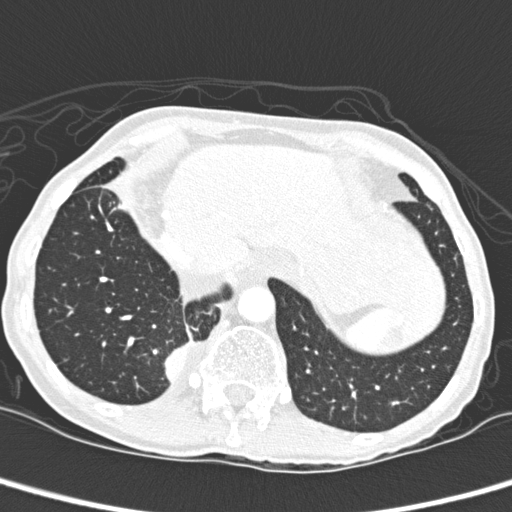
Slice 48/280 of a chest CT, counting up from the lowest; image width 289 mm, slice thickness 1.00 mm. Pulmonary nodule at left=164, top=341, right=201, bottom=383 (box = the union of the readers' outlines on this slice), outlined by two of the four readers; median longest diameter on this slice 25.2 mm (readers' outlines 21.2–29.1 mm). Ratings, median across the readers with their spread, for the whole nodule: texture 5/5 (solid) from both readers; margin 4/5, both readers agreeing; sphericity 3/5 (ovoid), both readers agreeing; calcification absent from both readers; internal structure soft tissue from both readers; subtlety 5/5, both readers agreeing; malignancy likelihood 2.5/5 at the median of two readers, spread 2–3. Scale key (1–5): texture non-solid→solid, margin indistinct→circumscribed, sphericity linear→round, subtlety extremely subtle→obvious, malignancy likelihood highly unlikely→highly suspicious of cancer. Box edges are in pixels from the top-left corner of the image.
Tube voltage 120 kVp; convolution kernel D.